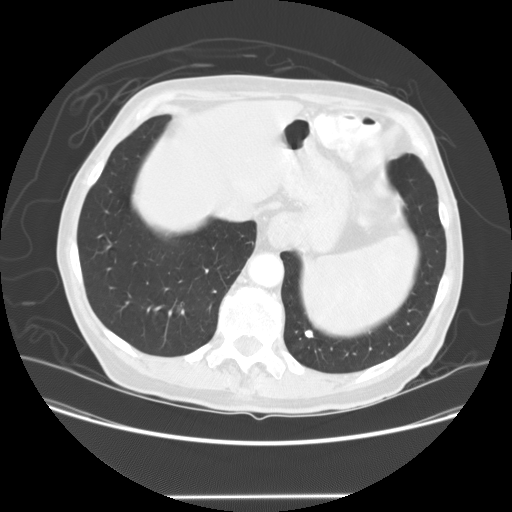
Axial chest CT slice 42 of 147 (counted from the lowest slice); 2.50 mm thick, image width 400 mm. Pulmonary nodule, outlined by all four readers. Box on this slice left=305, top=330, right=314, bottom=338, the union of the readers' outlines on this slice; longest diameter on this slice 7.4 mm on average over the four outlines (6.7–8.3 mm). The readers' prevailing ratings and who disagreed, for the whole nodule: texture 5/5 (solid), all four readers agreeing; margin 5/5 (circumscribed), all four readers agreeing; sphericity 4/5 by two of four readers; the rest gave 3/5 (ovoid) (one), 5/5 (round) (one); calcification solid calcification from all four readers; internal structure soft tissue from all four readers; subtlety 5/5 from all four readers; malignancy likelihood 1/5 from all four readers. Scale key (1–5): texture non-solid→solid, margin indistinct→circumscribed, sphericity linear→round, subtlety extremely subtle→obvious, malignancy likelihood highly unlikely→highly suspicious of cancer. Box edges are in pixels from the top-left corner of the image.
Acquired at 120 kVp and reconstructed with the STANDARD kernel.